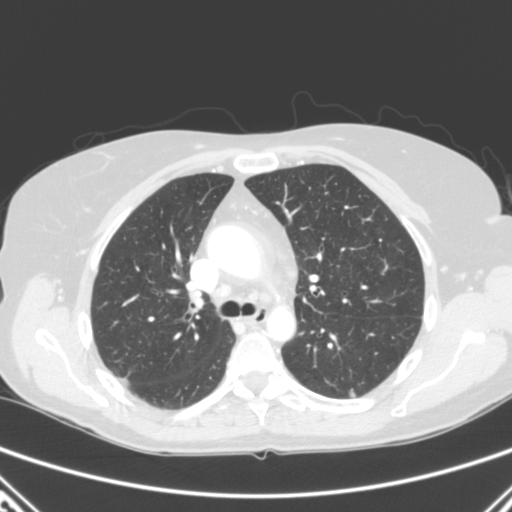
This is axial slice 184 of 280 (slice 1 is the lowest) of a chest CT; the image is 346 mm wide and the slice is 2.00 mm thick. Pulmonary nodule at left=350, top=389, right=357, bottom=398 (box = that reader's outline on this slice), outlined by one of the four readers; longest diameter on this slice 7.3 mm. That reader's ratings, for the whole nodule: texture 4/5; margin 3/5; sphericity 2/5; calcification absent; internal structure soft tissue; subtlety 3/5; malignancy likelihood 1/5. Scale key (1–5): texture non-solid→solid, margin indistinct→circumscribed, sphericity linear→round, subtlety extremely subtle→obvious, malignancy likelihood highly unlikely→highly suspicious of cancer. Box edges are in pixels from the top-left corner of the image.
Tube voltage 120 kVp; convolution kernel B.